Axial slice 92 of 392 of a chest CT (slice 1 is the lowest), reconstructed with the C kernel at 120 kVp; 1.50 mm slice thickness and 327 mm image width.
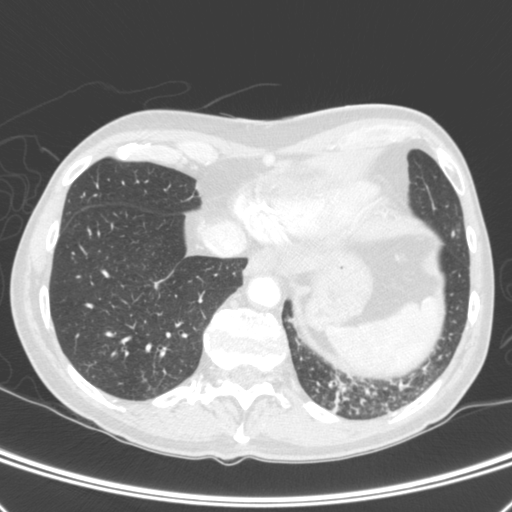
Pulmonary nodule outlined by three of the four readers, one of them on this slice; box left=153, top=282, right=158, bottom=289 (the one reader's outline on this slice); longest diameter on this slice 5.1 mm. Ratings across the readers, for the whole nodule: texture 5/5 (solid) from all three readers; margin from 3/5 to 5/5 (circumscribed) across the three readers; sphericity 3/5 (ovoid), all three readers agreeing; calcification absent, all three readers agreeing; internal structure soft tissue from all three readers; subtlety 4–5/5 (the readers disagree); malignancy likelihood from 2/5 to 4/5 across the three readers. Scale key (1–5): texture non-solid→solid, margin indistinct→circumscribed, sphericity linear→round, subtlety extremely subtle→obvious, malignancy likelihood highly unlikely→highly suspicious of cancer. Box edges are in pixels from the top-left corner of the image.